Chest CT, axial plane, 120 kVp, kernel STANDARD. Slice 390/461 from the bottom of the scan; thickness 1.25 mm; image width 330 mm.
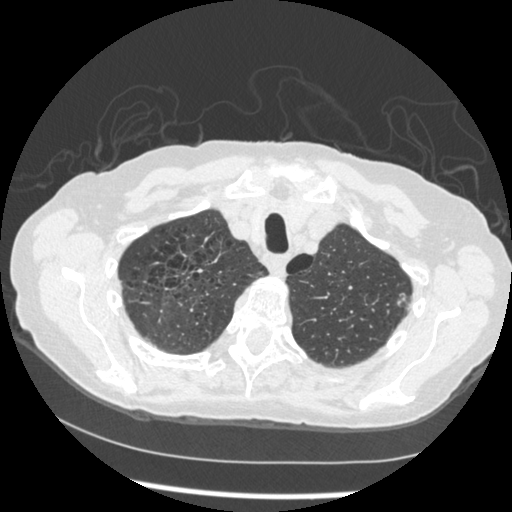
Pulmonary nodule outlined by all four readers, two of them on this slice; box left=398, top=293, right=406, bottom=304 (the union of the readers' outlines on this slice); median longest diameter on this slice 7.5 mm (readers' outlines 7.0–8.1 mm). Median ratings and the readers' spread, for the whole nodule: texture 5/5 (solid) at the median of four readers, spread 3/5 (part-solid) to 5/5 (solid); margin 4/5 at the median of four readers, spread 2/5 to 5/5 (circumscribed); sphericity 4/5 at the median of four readers, spread 2/5 to 5/5 (round); calcification absent, all four readers agreeing; internal structure soft tissue, all four readers agreeing; median subtlety 4.5/5 (readers ranged 3–5); median malignancy likelihood 3/5 (readers ranged 2–4). Scale key (1–5): texture non-solid→solid, margin indistinct→circumscribed, sphericity linear→round, subtlety extremely subtle→obvious, malignancy likelihood highly unlikely→highly suspicious of cancer. Box edges are in pixels from the top-left corner of the image.